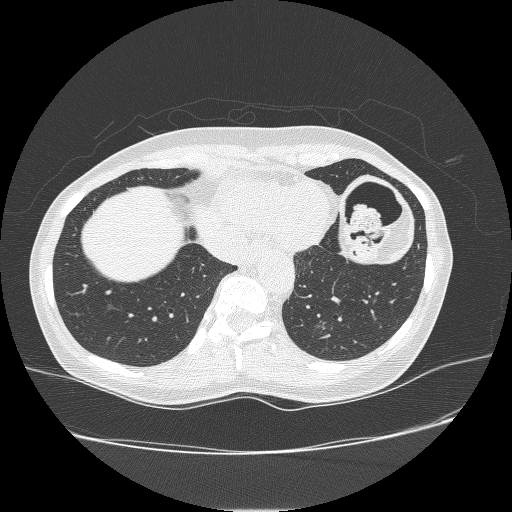
One axial slice (80 of 238, counting up from the lowest) of a chest CT acquired at 120 kVp with the BONE kernel; the image is 360 mm wide and the slice is 1.25 mm thick.
Pulmonary nodule at left=321, top=321, right=328, bottom=331 (box = the one reader's outline on this slice), outlined by two of the four readers, one of them on this slice; longest diameter on this slice 7.9 mm. The readers' ratings, as ranges where they differ, for the whole nodule: texture 1/5 (non-solid) from both readers; margin 1/5 (indistinct), both readers agreeing; sphericity from 4/5 to 5/5 (round) across the two readers; calcification absent, both readers agreeing; internal structure soft tissue, both readers agreeing; subtlety from 2/5 to 4/5 across the two readers; malignancy likelihood 3/5, both readers agreeing. Scale key (1–5): texture non-solid→solid, margin indistinct→circumscribed, sphericity linear→round, subtlety extremely subtle→obvious, malignancy likelihood highly unlikely→highly suspicious of cancer. Box edges are in pixels from the top-left corner of the image.